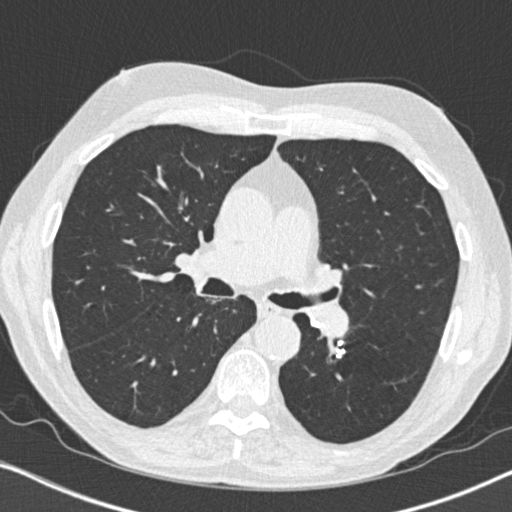
Axial slice 467 of 764 of a chest CT (slice 1 is the lowest), reconstructed with the B31f kernel at 120 kVp; 1.00 mm slice thickness and 331 mm image width.
Pulmonary nodule outlined by one of the four readers; box left=336, top=349, right=345, bottom=358 (that reader's outline on this slice); longest diameter on this slice 8.2 mm. Ratings by that reader, for the whole nodule: texture 5/5 (solid); margin 5/5 (circumscribed); sphericity 3/5 (ovoid); calcification solid calcification; internal structure soft tissue; subtlety 5/5; malignancy likelihood 1/5. Scale key (1–5): texture non-solid→solid, margin indistinct→circumscribed, sphericity linear→round, subtlety extremely subtle→obvious, malignancy likelihood highly unlikely→highly suspicious of cancer. Box edges are in pixels from the top-left corner of the image.